Axial chest CT slice 424 of 633 (counted from the lowest slice); tube voltage 120 kVp, convolution kernel B30f; slices 0.60 mm thick, image width 277 mm.
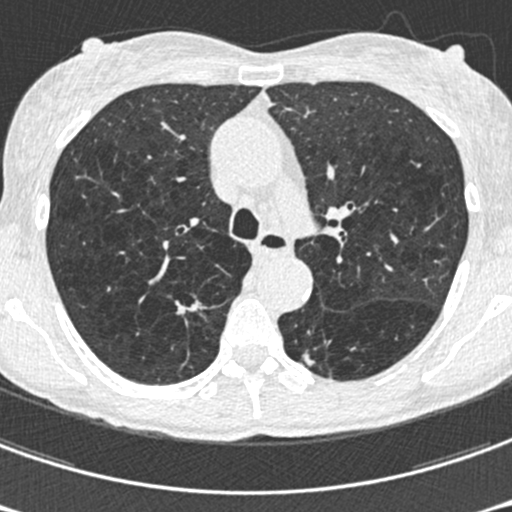
Two pulmonary nodules on this slice, listed from the image's left to its right. (1) Pulmonary nodule outlined by all four readers; box left=175, top=299, right=206, bottom=315 (the union of the readers' outlines on this slice); longest diameter on this slice 15.0 mm on average over the four outlines (13.6–17.2 mm). The readers' prevailing ratings and who disagreed, for the whole nodule: texture 5/5 (solid) from all four readers; margin 2/5 by two of four readers; the rest gave 1/5 (indistinct) (one), 3/5 (one); sphericity 3/5 (ovoid) by two of four readers; the rest gave 2/5 (one), 4/5 (one); calcification absent from all four readers; internal structure soft tissue, all four readers agreeing; subtlety 5/5 by three of four readers; the rest gave 4/5 (one); malignancy likelihood 5/5 by three of four readers; the rest gave 4/5 (one). (2) Pulmonary nodule, outlined by one of the four readers. Box on this slice left=302, top=349, right=315, bottom=367, that reader's outline on this slice; longest diameter on this slice 10.0 mm. That reader's ratings, for the whole nodule: texture 5/5 (solid); margin 1/5 (indistinct); sphericity 2/5; calcification absent; internal structure soft tissue; subtlety 4/5; malignancy likelihood 3/5. Scale key (1–5): texture non-solid→solid, margin indistinct→circumscribed, sphericity linear→round, subtlety extremely subtle→obvious, malignancy likelihood highly unlikely→highly suspicious of cancer. Box edges are in pixels from the top-left corner of the image.